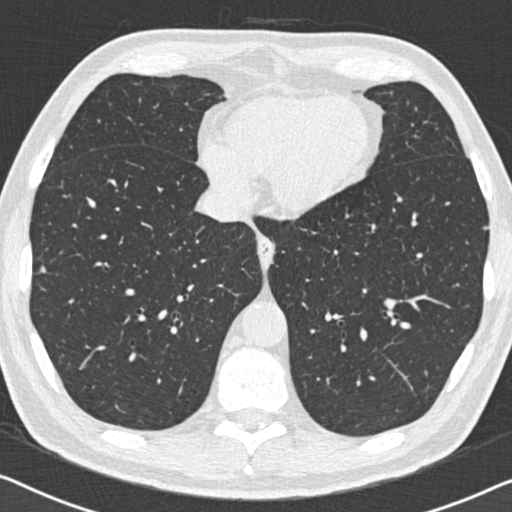
Chest CT, axial plane, 120 kVp, kernel B30f. Slice 213/558 from the bottom of the scan; thickness 0.75 mm; image width 332 mm.
Two pulmonary nodules are outlined on this slice; from the image's left to its right: (1) Pulmonary nodule, outlined by all four readers. Box on this slice left=39, top=265, right=46, bottom=273, the union of the readers' outlines on this slice; the four outlines give a longest diameter on this slice between 3.8 and 5.6 mm. Ratings across the readers, for the whole nodule: texture 5/5 (solid) from all four readers; margin from 4/5 to 5/5 (circumscribed) across the four readers; sphericity 5/5 (round), all four readers agreeing; calcification absent from all four readers; internal structure soft tissue from all four readers; subtlety 3–5/5 (the readers disagree); malignancy likelihood from 2/5 to 4/5 across the four readers. (2) Pulmonary nodule, outlined by two of the four readers. Box on this slice left=483, top=226, right=488, bottom=230, the union of the readers' outlines on this slice; longest diameter on this slice 2.3–3.8 mm across the two outlines. Ratings across the readers, for the whole nodule: texture from 4/5 to 5/5 (solid) across the two readers; margin 4/5 from both readers; sphericity from 4/5 to 5/5 (round) across the two readers; calcification absent, both readers agreeing; internal structure soft tissue from both readers; subtlety 3–5/5 (the readers disagree); malignancy likelihood rated between 2 and 3 out of 5 by the two readers. Scale key (1–5): texture non-solid→solid, margin indistinct→circumscribed, sphericity linear→round, subtlety extremely subtle→obvious, malignancy likelihood highly unlikely→highly suspicious of cancer. Box edges are in pixels from the top-left corner of the image.